One axial slice (461 of 501, counting up from the lowest) of a chest CT acquired at 140 kVp with the STANDARD kernel; the image is 360 mm wide and the slice is 1.25 mm thick.
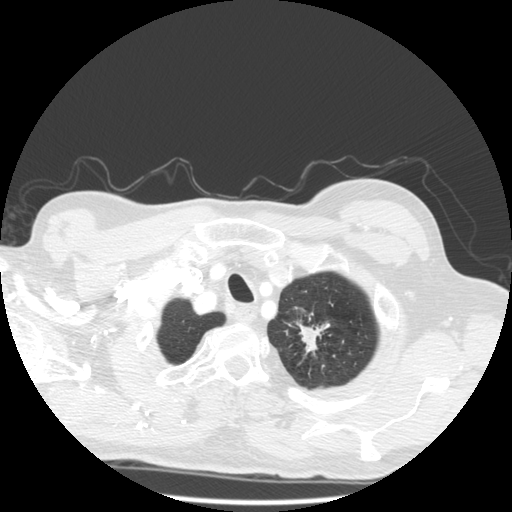
Pulmonary nodule outlined by three of the four readers; box left=296, top=320, right=331, bottom=356 (the union of the readers' outlines on this slice); median longest diameter on this slice 25.0 mm (readers' outlines 20.9–29.5 mm). Ratings, median across the readers with their spread, for the whole nodule: texture 5/5 (solid) at the median of three readers, spread 4/5 to 5/5 (solid); margin 3/5 at the median of three readers, spread 1/5 (indistinct) to 5/5 (circumscribed); sphericity 3/5 (ovoid) at the median of three readers, spread 2/5 to 5/5 (round); calcification absent, all three readers agreeing; internal structure soft tissue from all three readers; subtlety 5/5, all three readers agreeing; median malignancy likelihood 5/5 (readers ranged 4–5). Scale key (1–5): texture non-solid→solid, margin indistinct→circumscribed, sphericity linear→round, subtlety extremely subtle→obvious, malignancy likelihood highly unlikely→highly suspicious of cancer. Box edges are in pixels from the top-left corner of the image.